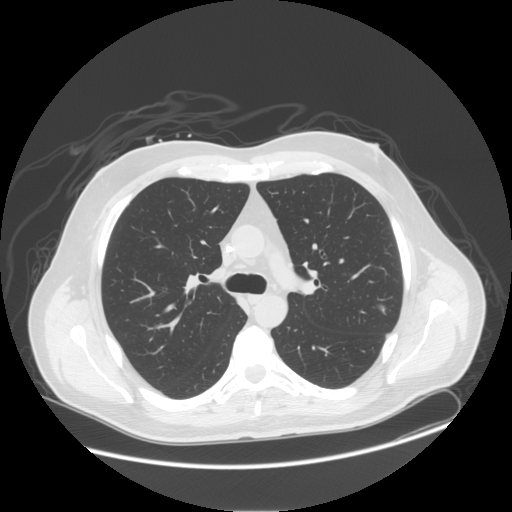
One axial slice (95 of 143, counting up from the lowest) of a chest CT acquired at 120 kVp with the STANDARD kernel; the image is 440 mm wide and the slice is 2.50 mm thick.
Pulmonary nodule, outlined by two of the four readers. Box on this slice left=376, top=303, right=387, bottom=315, the union of the readers' outlines on this slice; median longest diameter on this slice 12.5 mm (readers' outlines 12.2–12.8 mm). Median ratings and the readers' spread, for the whole nodule: texture 1/5 (non-solid) from both readers; margin 2/5 from both readers; sphericity 4/5 at the median of two readers, spread 3/5 (ovoid) to 5/5 (round); calcification absent, both readers agreeing; internal structure soft tissue from both readers; median subtlety 1.5/5 (readers ranged 1–2); median malignancy likelihood 2.5/5 (readers ranged 2–3). Scale key (1–5): texture non-solid→solid, margin indistinct→circumscribed, sphericity linear→round, subtlety extremely subtle→obvious, malignancy likelihood highly unlikely→highly suspicious of cancer. Box edges are in pixels from the top-left corner of the image.